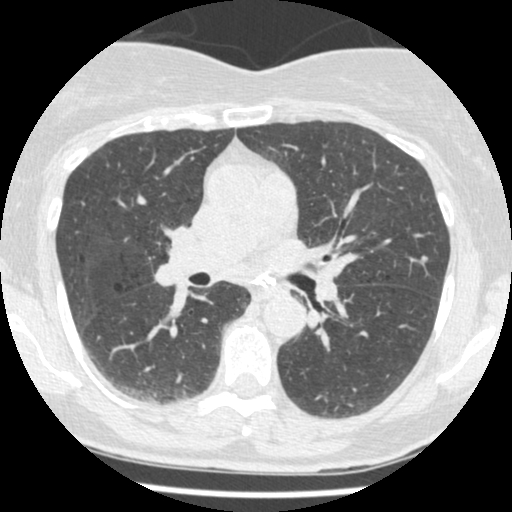
Axial chest CT slice 283 of 465 (counted from the lowest slice); tube voltage 120 kVp, convolution kernel STANDARD; slices 1.25 mm thick, image width 300 mm.
Pulmonary nodule at left=420, top=255, right=428, bottom=262 (box = the union of the readers' outlines on this slice), outlined by all four readers; median longest diameter on this slice 4.7 mm (readers' outlines 4.2–5.5 mm). Median ratings and the readers' spread, for the whole nodule: texture 5/5 (solid), all four readers agreeing; median margin 4.5/5 (readers ranged 4/5 to 5/5 (circumscribed)); median sphericity 4/5 (readers ranged 3/5 (ovoid) to 4/5); calcification absent, all four readers agreeing; internal structure soft tissue, all four readers agreeing; median subtlety 3/5 (readers ranged 2–4); median malignancy likelihood 3/5 (readers ranged 2–3). Scale key (1–5): texture non-solid→solid, margin indistinct→circumscribed, sphericity linear→round, subtlety extremely subtle→obvious, malignancy likelihood highly unlikely→highly suspicious of cancer. Box edges are in pixels from the top-left corner of the image.